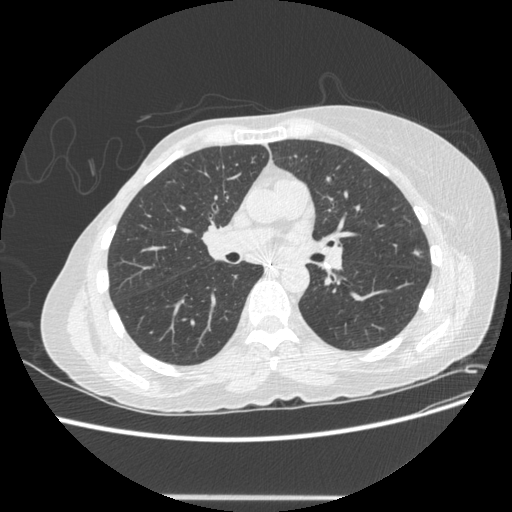
This is axial slice 257 of 500 (slice 1 is the lowest) of a chest CT; the image is 360 mm wide and the slice is 1.25 mm thick. Pulmonary nodule at left=412, top=249, right=422, bottom=257 (box = the union of the readers' outlines on this slice), outlined by all four readers; median longest diameter on this slice 6.5 mm (readers' outlines 5.1–6.5 mm). Ratings, median across the readers with their spread, for the whole nodule: median texture 3/5 (part-solid) (readers ranged 1/5 (non-solid) to 5/5 (solid)); margin 3/5 at the median of four readers, spread 1/5 (indistinct) to 5/5 (circumscribed); median sphericity 4.5/5 (readers ranged 3/5 (ovoid) to 5/5 (round)); calcification absent, all four readers agreeing; internal structure soft tissue, all four readers agreeing; median subtlety 4.5/5 (readers ranged 3–5); median malignancy likelihood 4/5 (readers ranged 3–5). Scale key (1–5): texture non-solid→solid, margin indistinct→circumscribed, sphericity linear→round, subtlety extremely subtle→obvious, malignancy likelihood highly unlikely→highly suspicious of cancer. Box edges are in pixels from the top-left corner of the image.
Acquired at 120 kVp and reconstructed with the STANDARD kernel.